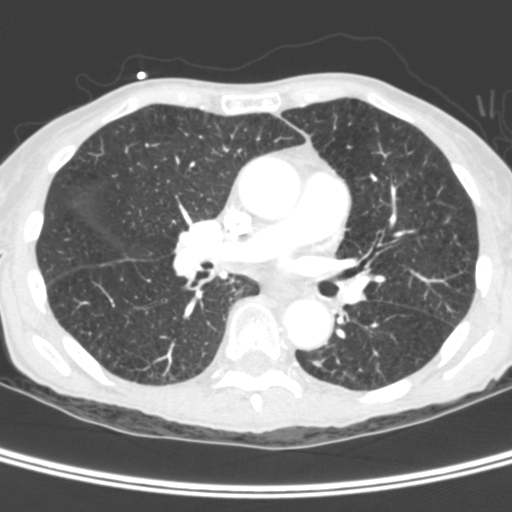
Chest CT, axial plane, 120 kVp, kernel C. Slice 204/400 from the bottom of the scan; thickness 1.50 mm; image width 270 mm.
Pulmonary nodule outlined by three of the four readers; box left=312, top=359, right=325, bottom=367 (the union of the readers' outlines on this slice); median longest diameter on this slice 5.4 mm (readers' outlines 4.1–7.2 mm). Ratings, median across the readers with their spread, for the whole nodule: texture 5/5 (solid) from all three readers; median margin 4/5 (readers ranged 3/5 to 4/5); median sphericity 3/5 (ovoid) (readers ranged 2/5 to 3/5 (ovoid)); calcification absent, all three readers agreeing; internal structure soft tissue from all three readers; median subtlety 3/5 (readers ranged 3–5); median malignancy likelihood 2/5 (readers ranged 1–4). Scale key (1–5): texture non-solid→solid, margin indistinct→circumscribed, sphericity linear→round, subtlety extremely subtle→obvious, malignancy likelihood highly unlikely→highly suspicious of cancer. Box edges are in pixels from the top-left corner of the image.